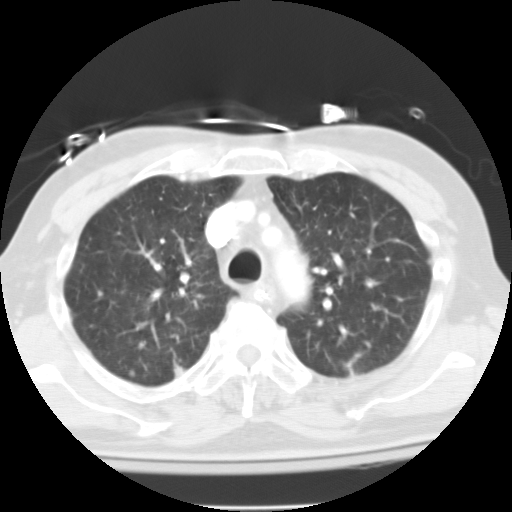
Chest CT, axial plane, 135 kVp, kernel FC10. Slice 96/125 from the bottom of the scan; thickness 3.00 mm; image width 322 mm.
Pulmonary nodule, outlined by one of the four readers. Box on this slice left=129, top=370, right=135, bottom=377, that reader's outline on this slice; longest diameter on this slice 5.4 mm. That reader's ratings, for the whole nodule: texture 3/5 (part-solid); margin 3/5; sphericity 4/5; calcification absent; internal structure soft tissue; subtlety 4/5; malignancy likelihood 3/5. Scale key (1–5): texture non-solid→solid, margin indistinct→circumscribed, sphericity linear→round, subtlety extremely subtle→obvious, malignancy likelihood highly unlikely→highly suspicious of cancer. Box edges are in pixels from the top-left corner of the image.